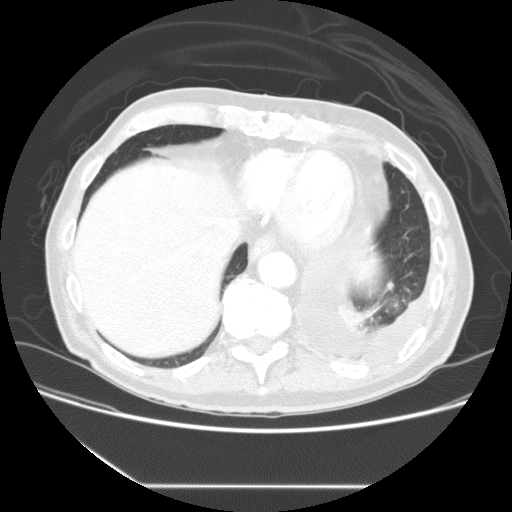
One axial slice (50 of 149, counting up from the lowest) of a chest CT acquired at 120 kVp with the STANDARD kernel; the image is 380 mm wide and the slice is 2.50 mm thick.
Pulmonary nodule at left=387, top=281, right=394, bottom=291 (box = that reader's outline on this slice), outlined by one of the four readers; longest diameter on this slice 7.7 mm. Ratings by that reader, for the whole nodule: texture 5/5 (solid); margin 5/5 (circumscribed); sphericity 5/5 (round); calcification absent; internal structure soft tissue; subtlety 3/5; malignancy likelihood 2/5. Scale key (1–5): texture non-solid→solid, margin indistinct→circumscribed, sphericity linear→round, subtlety extremely subtle→obvious, malignancy likelihood highly unlikely→highly suspicious of cancer. Box edges are in pixels from the top-left corner of the image.